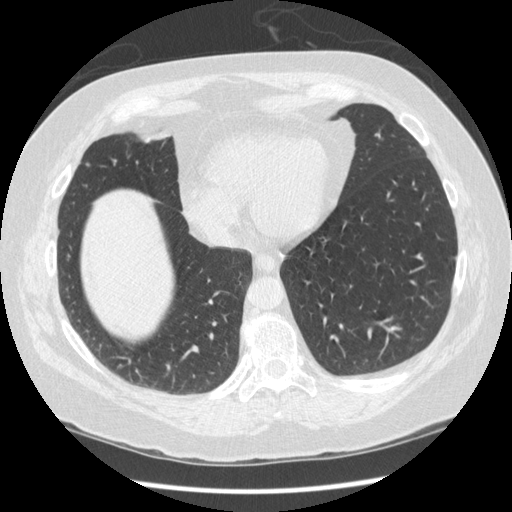
Axial chest CT slice 125 of 436 (counted from the lowest slice); 1.25 mm thick, image width 360 mm. Pulmonary nodule, outlined by one of the four readers. Box on this slice left=86, top=163, right=90, bottom=167, that reader's outline on this slice; longest diameter on this slice 3.5 mm. Ratings by that reader, for the whole nodule: texture 5/5 (solid); margin 5/5 (circumscribed); sphericity 5/5 (round); calcification absent; internal structure soft tissue; subtlety 5/5; malignancy likelihood 3/5. Scale key (1–5): texture non-solid→solid, margin indistinct→circumscribed, sphericity linear→round, subtlety extremely subtle→obvious, malignancy likelihood highly unlikely→highly suspicious of cancer. Box edges are in pixels from the top-left corner of the image.
Tube voltage 120 kVp; convolution kernel STANDARD.